Axial slice 419 of 536 of a chest CT (slice 1 is the lowest), reconstructed with the B30f kernel at 120 kVp; 0.75 mm slice thickness and 336 mm image width.
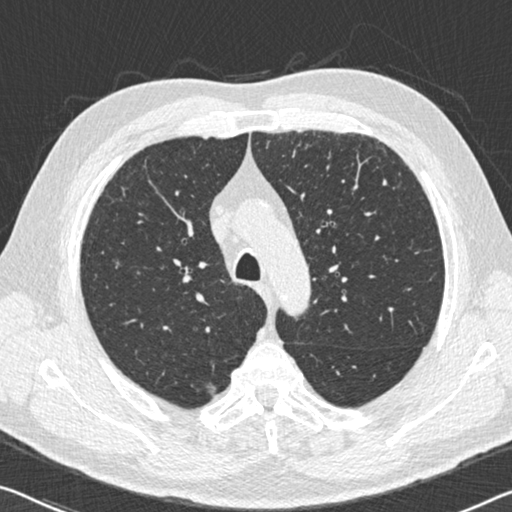
Pulmonary nodule, outlined by three of the four readers. Box on this slice left=382, top=178, right=388, bottom=186, the union of the readers' outlines on this slice; longest diameter on this slice 4.8–5.9 mm across the three outlines. The readers' ratings, as ranges where they differ, for the whole nodule: texture 5/5 (solid), all three readers agreeing; margin from 4/5 to 5/5 (circumscribed) across the three readers; sphericity from 2/5 to 3/5 (ovoid) across the three readers; calcification: absent (two), non-central calcification (one); internal structure soft tissue, all three readers agreeing; subtlety 2–5/5 (the readers disagree); malignancy likelihood 2–3/5 (the readers disagree). Scale key (1–5): texture non-solid→solid, margin indistinct→circumscribed, sphericity linear→round, subtlety extremely subtle→obvious, malignancy likelihood highly unlikely→highly suspicious of cancer. Box edges are in pixels from the top-left corner of the image.